Chest CT, axial plane, 120 kVp, kernel D. Slice 43/280 from the bottom of the scan; thickness 1.00 mm; image width 289 mm.
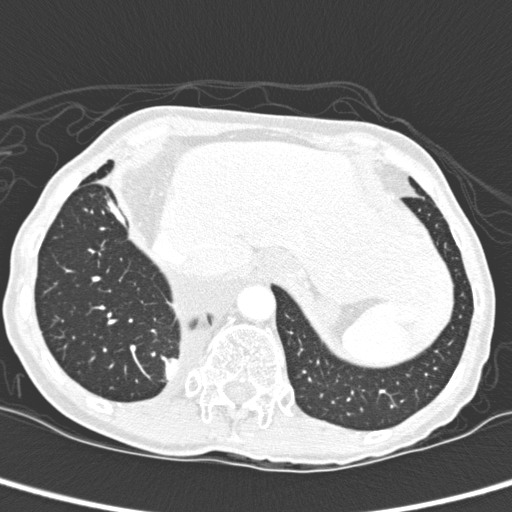
Pulmonary nodule at left=164, top=358, right=179, bottom=381 (box = the union of the readers' outlines on this slice), outlined by two of the four readers; longest diameter on this slice 13.3 mm on average over the two outlines (12.2–14.4 mm). Ratings, by the readers' most common answer with dissent counted, for the whole nodule: texture 5/5 (solid), both readers agreeing; margin 4/5 from both readers; sphericity 3/5 (ovoid), both readers agreeing; calcification absent from both readers; internal structure soft tissue from both readers; subtlety 5/5, both readers agreeing; malignancy likelihood split among the readers: 2/5 (one), 3/5 (one). Scale key (1–5): texture non-solid→solid, margin indistinct→circumscribed, sphericity linear→round, subtlety extremely subtle→obvious, malignancy likelihood highly unlikely→highly suspicious of cancer. Box edges are in pixels from the top-left corner of the image.